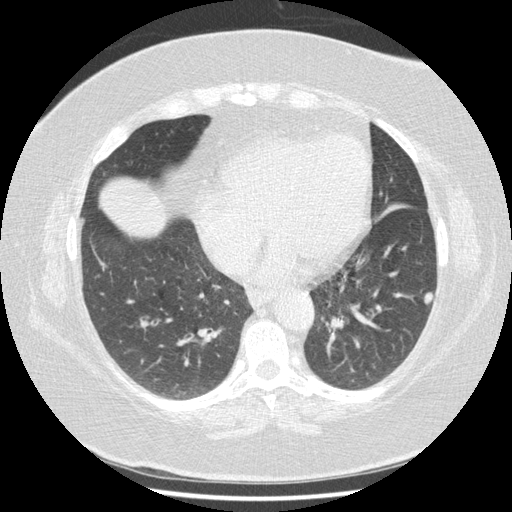
Axial chest CT slice 171 of 417 (counted from the lowest slice); tube voltage 120 kVp, convolution kernel STANDARD; slices 1.25 mm thick, image width 360 mm.
Pulmonary nodule, outlined by all four readers. Box on this slice left=423, top=291, right=434, bottom=306, the union of the readers' outlines on this slice; longest diameter on this slice 10.1 mm on average over the four outlines (9.1–11.1 mm). Ratings, by the readers' most common answer with dissent counted, for the whole nodule: texture 5/5 (solid), all four readers agreeing; margin split among the readers: 4/5 (two), 5/5 (circumscribed) (two); sphericity 3/5 (ovoid) by three of four readers; the rest gave 4/5 (one); calcification absent, all four readers agreeing; internal structure soft tissue, all four readers agreeing; subtlety 5/5 by three of four readers; the rest gave 4/5 (one); malignancy likelihood 3/5 by three of four readers; the rest gave 4/5 (one). Scale key (1–5): texture non-solid→solid, margin indistinct→circumscribed, sphericity linear→round, subtlety extremely subtle→obvious, malignancy likelihood highly unlikely→highly suspicious of cancer. Box edges are in pixels from the top-left corner of the image.